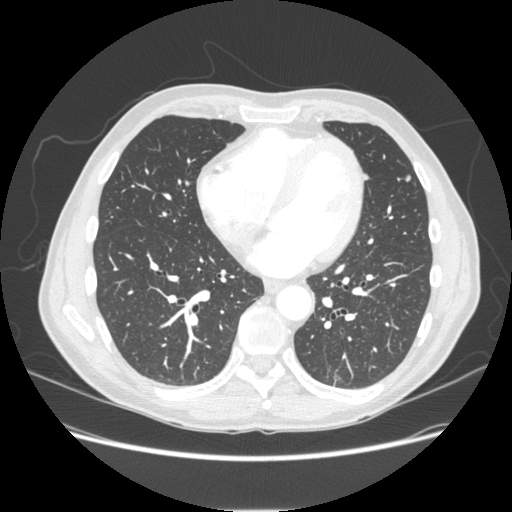
Slice 96/253 of a chest CT, counting up from the lowest; image width 380 mm, slice thickness 1.25 mm. Pulmonary nodule at left=405, top=175, right=411, bottom=183 (box = the union of the readers' outlines on this slice), outlined by three of the four readers; longest diameter on this slice 6.2 mm on average over the three outlines (6.0–6.4 mm). The readers' prevailing ratings and who disagreed, for the whole nodule: texture 5/5 (solid), all three readers agreeing; margin 5/5 (circumscribed) from all three readers; sphericity split among the readers: 2/5 (one), 3/5 (ovoid) (one), 4/5 (one); calcification absent from all three readers; internal structure soft tissue, all three readers agreeing; most readers (two of three) put subtlety at 3/5, others 2/5 (one); malignancy likelihood 2/5 by two of three readers; the rest gave 3/5 (one). Scale key (1–5): texture non-solid→solid, margin indistinct→circumscribed, sphericity linear→round, subtlety extremely subtle→obvious, malignancy likelihood highly unlikely→highly suspicious of cancer. Box edges are in pixels from the top-left corner of the image.
Tube voltage 120 kVp; convolution kernel STANDARD.